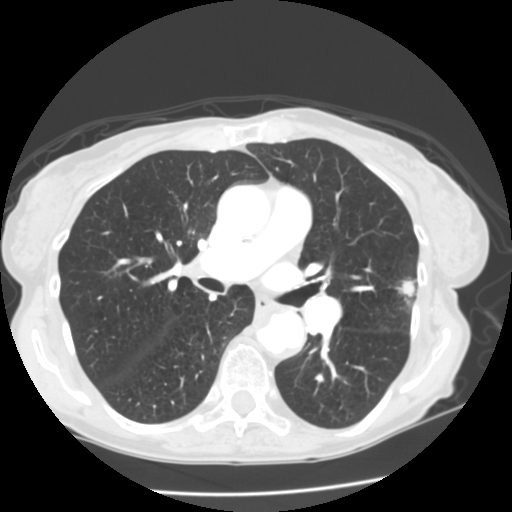
Chest CT, axial plane, 120 kVp, kernel STANDARD. Slice 82/141 from the bottom of the scan; thickness 2.50 mm; image width 320 mm.
Pulmonary nodule at left=394, top=276, right=416, bottom=298 (box = the union of the readers' outlines on this slice), outlined by all four readers; median longest diameter on this slice 13.1 mm (readers' outlines 11.5–15.5 mm). Ratings, median across the readers with their spread, for the whole nodule: texture 4.5/5 at the median of four readers, spread 4/5 to 5/5 (solid); median margin 4/5 (readers ranged 3/5 to 5/5 (circumscribed)); median sphericity 3.5/5 (readers ranged 3/5 (ovoid) to 5/5 (round)); calcification absent from all four readers; internal structure soft tissue, all four readers agreeing; subtlety 5/5 from all four readers; median malignancy likelihood 4/5 (readers ranged 3–5). Scale key (1–5): texture non-solid→solid, margin indistinct→circumscribed, sphericity linear→round, subtlety extremely subtle→obvious, malignancy likelihood highly unlikely→highly suspicious of cancer. Box edges are in pixels from the top-left corner of the image.